Axial chest CT slice 168 of 214 (counted from the lowest slice); tube voltage 120 kVp, convolution kernel STANDARD; slices 1.25 mm thick, image width 360 mm.
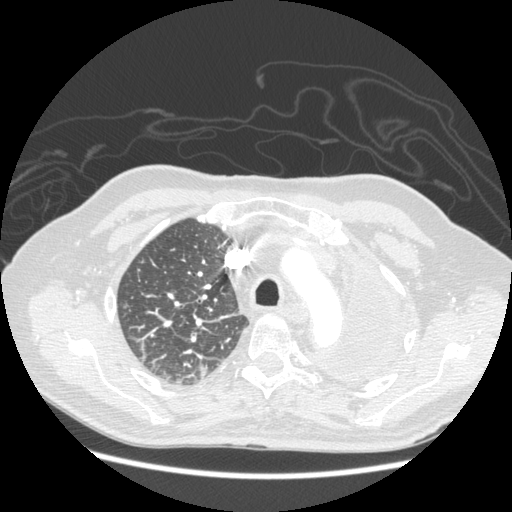
Pulmonary nodule, outlined by one of the four readers. Box on this slice left=123, top=303, right=128, bottom=310, that reader's outline on this slice; longest diameter on this slice 5.7 mm. Ratings by that reader, for the whole nodule: texture 5/5 (solid); margin 5/5 (circumscribed); sphericity 5/5 (round); calcification absent; internal structure soft tissue; subtlety 3/5; malignancy likelihood 1/5. Scale key (1–5): texture non-solid→solid, margin indistinct→circumscribed, sphericity linear→round, subtlety extremely subtle→obvious, malignancy likelihood highly unlikely→highly suspicious of cancer. Box edges are in pixels from the top-left corner of the image.